One axial slice (119 of 136, counting up from the lowest) of a chest CT acquired at 140 kVp with the BONE kernel; the image is 331 mm wide and the slice is 2.50 mm thick.
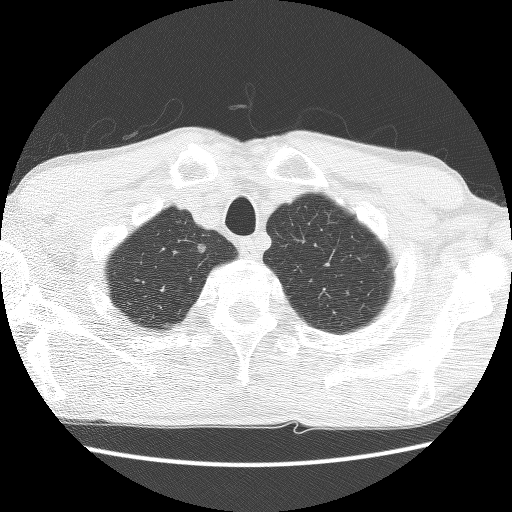
Pulmonary nodule at left=197, top=243, right=207, bottom=253 (box = the union of the readers' outlines on this slice), outlined by all four readers; the four outlines give a longest diameter on this slice between 5.6 and 6.9 mm. Ratings across the readers, for the whole nodule: texture from 2/5 to 3/5 (part-solid) across the four readers; margin from 2/5 to 5/5 (circumscribed) across the four readers; sphericity from 3/5 (ovoid) to 5/5 (round) across the four readers; calcification absent, all four readers agreeing; internal structure soft tissue, all four readers agreeing; subtlety rated between 3 and 5 out of 5 by the four readers; malignancy likelihood rated between 2 and 3 out of 5 by the four readers. Scale key (1–5): texture non-solid→solid, margin indistinct→circumscribed, sphericity linear→round, subtlety extremely subtle→obvious, malignancy likelihood highly unlikely→highly suspicious of cancer. Box edges are in pixels from the top-left corner of the image.